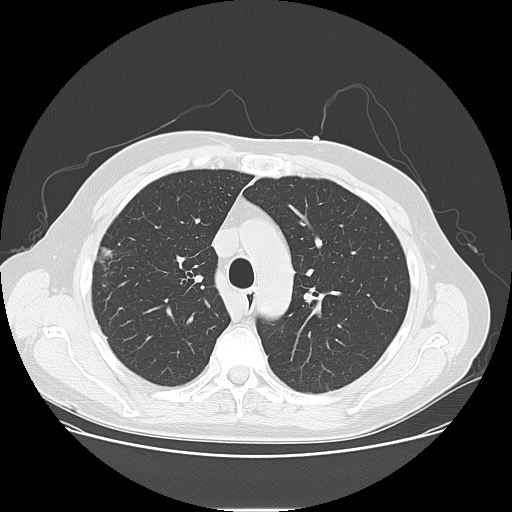
Axial chest CT slice 100 of 141 (counted from the lowest slice); tube voltage 120 kVp, convolution kernel LUNG; slices 2.50 mm thick, image width 390 mm.
Pulmonary nodule, outlined by all four readers. Box on this slice left=99, top=246, right=113, bottom=261, the union of the readers' outlines on this slice; longest diameter on this slice 7.8–12.9 mm across the four outlines. The readers' ratings, as ranges where they differ, for the whole nodule: texture 5/5 (solid), all four readers agreeing; margin from 3/5 to 5/5 (circumscribed) across the four readers; sphericity from 2/5 to 3/5 (ovoid) across the four readers; calcification absent, all four readers agreeing; internal structure soft tissue, all four readers agreeing; subtlety 5/5, all four readers agreeing; malignancy likelihood from 3/5 to 5/5 across the four readers. Scale key (1–5): texture non-solid→solid, margin indistinct→circumscribed, sphericity linear→round, subtlety extremely subtle→obvious, malignancy likelihood highly unlikely→highly suspicious of cancer. Box edges are in pixels from the top-left corner of the image.